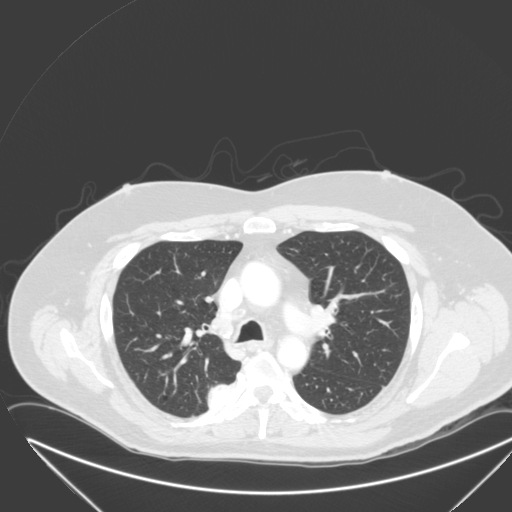
Chest CT, axial plane, 120 kVp, kernel B. Slice 213/315 from the bottom of the scan; thickness 2.00 mm; image width 425 mm.
Pulmonary nodule outlined by one of the four readers; box left=208, top=385, right=229, bottom=407 (that reader's outline on this slice); longest diameter on this slice 24.1 mm. Ratings by that reader, for the whole nodule: texture 5/5 (solid); margin 4/5; sphericity 2/5; calcification absent; internal structure soft tissue; subtlety 5/5; malignancy likelihood 4/5. Scale key (1–5): texture non-solid→solid, margin indistinct→circumscribed, sphericity linear→round, subtlety extremely subtle→obvious, malignancy likelihood highly unlikely→highly suspicious of cancer. Box edges are in pixels from the top-left corner of the image.